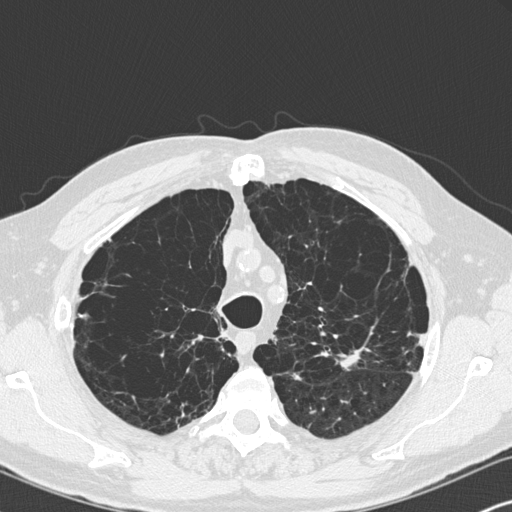
Slice 253/347 of a chest CT, counting up from the lowest; image width 320 mm, slice thickness 1.00 mm. Two pulmonary nodules are outlined on this slice; from the image's left to its right: (1) Pulmonary nodule outlined by two of the four readers; box left=292, top=373, right=302, bottom=381 (the union of the readers' outlines on this slice); longest diameter on this slice 7.1 mm on average over the two outlines (7.1 mm). Ratings, by the readers' most common answer with dissent counted, for the whole nodule: texture 5/5 (solid) from both readers; margin split among the readers: 2/5 (one), 4/5 (one); sphericity split among the readers: 2/5 (one), 4/5 (one); calcification absent from both readers; internal structure soft tissue from both readers; subtlety split among the readers: 4/5 (one), 5/5 (one); malignancy likelihood 3/5 from both readers. (2) Pulmonary nodule, outlined by one of the four readers. Box on this slice left=340, top=348, right=362, bottom=371, that reader's outline on this slice; longest diameter on this slice 17.2 mm. That reader's ratings, for the whole nodule: texture 5/5 (solid); margin 4/5; sphericity 3/5 (ovoid); calcification absent; internal structure soft tissue; subtlety 5/5; malignancy likelihood 4/5. Scale key (1–5): texture non-solid→solid, margin indistinct→circumscribed, sphericity linear→round, subtlety extremely subtle→obvious, malignancy likelihood highly unlikely→highly suspicious of cancer. Box edges are in pixels from the top-left corner of the image.
Scan settings: 120 kVp, B45f reconstruction kernel.